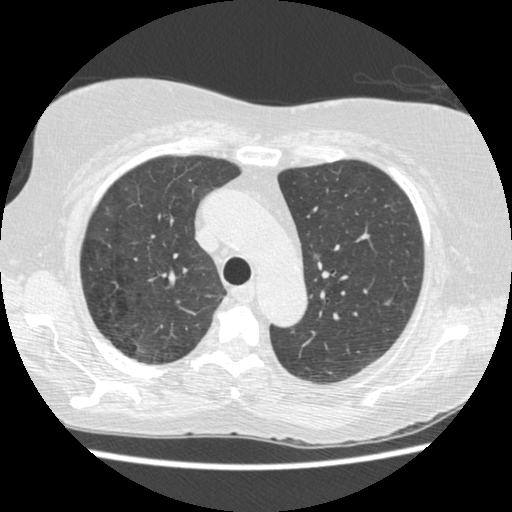
Axial slice 297 of 413 of a chest CT (slice 1 is the lowest), reconstructed with the STANDARD kernel at 120 kVp; 1.25 mm slice thickness and 320 mm image width.
Pulmonary nodule, outlined by two of the four readers, one of them on this slice. Box on this slice left=312, top=252, right=321, bottom=259, the one reader's outline on this slice; longest diameter on this slice 6.4 mm. Ratings, median across the readers with their spread, for the whole nodule: texture 5/5 (solid) from both readers; margin 4/5 at the median of two readers, spread 3/5 to 5/5 (circumscribed); median sphericity 4.5/5 (readers ranged 4/5 to 5/5 (round)); calcification absent, both readers agreeing; internal structure soft tissue, both readers agreeing; subtlety 2.5/5 at the median of two readers, spread 2–3; malignancy likelihood 3.5/5 at the median of two readers, spread 3–4. Scale key (1–5): texture non-solid→solid, margin indistinct→circumscribed, sphericity linear→round, subtlety extremely subtle→obvious, malignancy likelihood highly unlikely→highly suspicious of cancer. Box edges are in pixels from the top-left corner of the image.